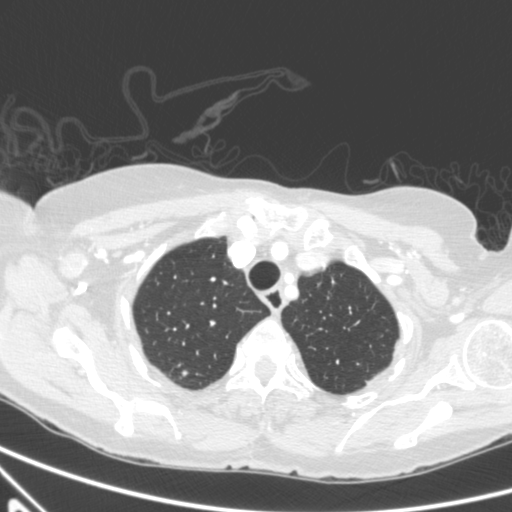
One axial slice (515 of 590, counting up from the lowest) of a chest CT acquired at 120 kVp with the B kernel; the image is 321 mm wide and the slice is 0.90 mm thick.
Pulmonary nodule outlined by three of the four readers; box left=181, top=370, right=188, bottom=377 (the union of the readers' outlines on this slice); median longest diameter on this slice 4.4 mm (readers' outlines 4.2–4.8 mm). Ratings, median across the readers with their spread, for the whole nodule: texture 4/5 at the median of three readers, spread 4/5 to 5/5 (solid); margin 4/5 at the median of three readers, spread 3/5 to 5/5 (circumscribed); sphericity 4/5 at the median of three readers, spread 3/5 (ovoid) to 5/5 (round); calcification absent from all three readers; internal structure soft tissue from all three readers; subtlety 3/5, all three readers agreeing; median malignancy likelihood 3/5 (readers ranged 2–3). Scale key (1–5): texture non-solid→solid, margin indistinct→circumscribed, sphericity linear→round, subtlety extremely subtle→obvious, malignancy likelihood highly unlikely→highly suspicious of cancer. Box edges are in pixels from the top-left corner of the image.